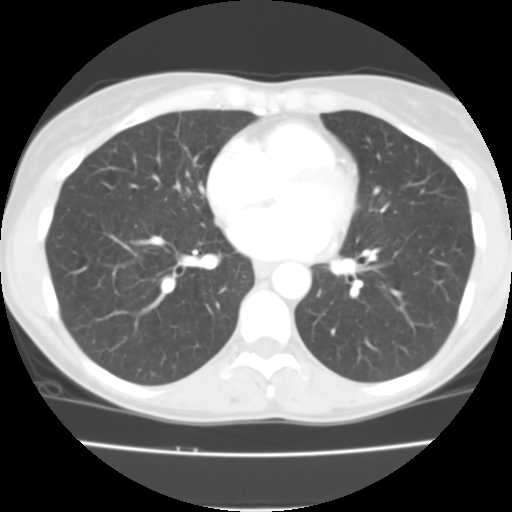
Slice 50/112 of a chest CT, counting up from the lowest; image width 293 mm, slice thickness 3.00 mm. No nodule 3 mm or larger was outlined here by any reader.
Scan settings: 135 kVp, FC01 reconstruction kernel.